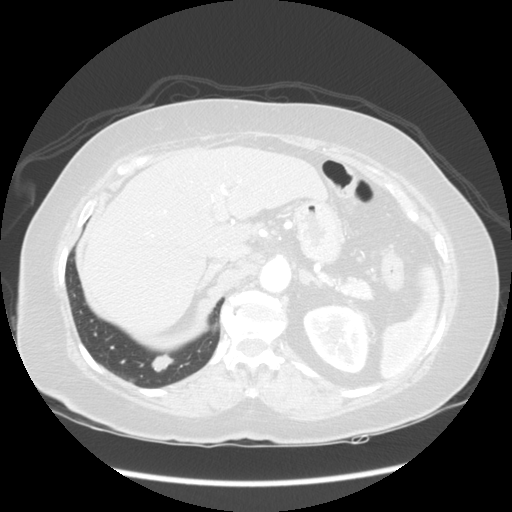
Axial chest CT slice 42 of 141 (counted from the lowest slice); 2.50 mm thick, image width 360 mm. Pulmonary nodule outlined by all four readers; box left=150, top=353, right=175, bottom=373 (the union of the readers' outlines on this slice); the four outlines give a longest diameter on this slice between 15.6 and 18.9 mm. Ratings across the readers, for the whole nodule: texture 5/5 (solid) from all four readers; margin from 3/5 to 4/5 across the four readers; sphericity from 3/5 (ovoid) to 4/5 across the four readers; calcification absent, all four readers agreeing; internal structure soft tissue, all four readers agreeing; subtlety from 4/5 to 5/5 across the four readers; malignancy likelihood 4–5/5 (the readers disagree). Scale key (1–5): texture non-solid→solid, margin indistinct→circumscribed, sphericity linear→round, subtlety extremely subtle→obvious, malignancy likelihood highly unlikely→highly suspicious of cancer. Box edges are in pixels from the top-left corner of the image.
Acquired at 120 kVp and reconstructed with the STANDARD kernel.